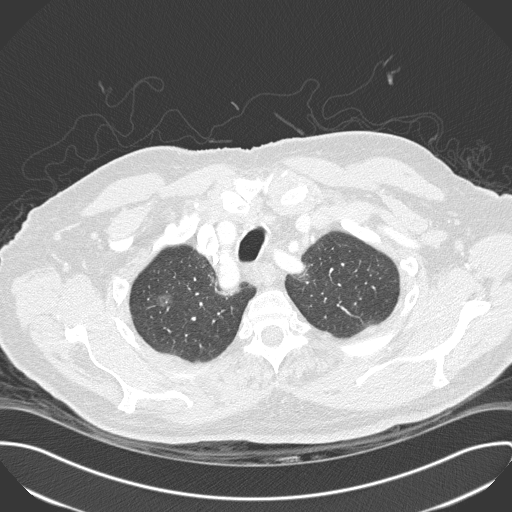
Axial chest CT slice 273 of 330 (counted from the lowest slice); tube voltage 120 kVp, convolution kernel B45f; slices 1.00 mm thick, image width 390 mm.
Pulmonary nodule at left=153, top=293, right=174, bottom=307 (box = the union of the readers' outlines on this slice), outlined by all four readers; longest diameter on this slice 13.3–15.4 mm across the four outlines. The readers' ratings, as ranges where they differ, for the whole nodule: texture from 1/5 (non-solid) to 2/5 across the four readers; margin from 1/5 (indistinct) to 4/5 across the four readers; sphericity from 3/5 (ovoid) to 5/5 (round) across the four readers; calcification absent, all four readers agreeing; internal structure soft tissue, all four readers agreeing; subtlety rated between 1 and 4 out of 5 by the four readers; malignancy likelihood 2–4/5 (the readers disagree). Scale key (1–5): texture non-solid→solid, margin indistinct→circumscribed, sphericity linear→round, subtlety extremely subtle→obvious, malignancy likelihood highly unlikely→highly suspicious of cancer. Box edges are in pixels from the top-left corner of the image.